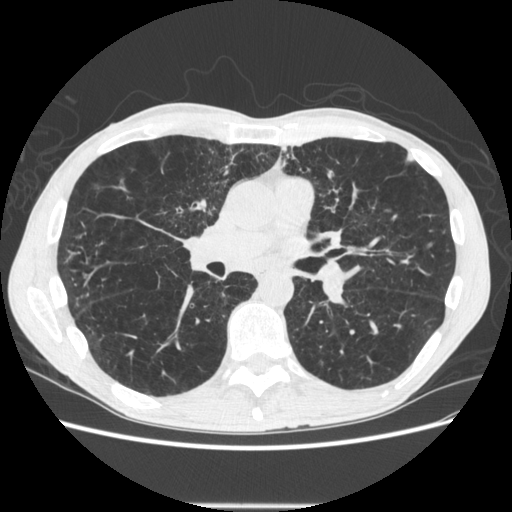
One axial slice (333 of 605, counting up from the lowest) of a chest CT acquired at 120 kVp with the STANDARD kernel; the image is 360 mm wide and the slice is 1.25 mm thick.
Pulmonary nodule, outlined by all four readers. Box on this slice left=406, top=151, right=415, bottom=162, the union of the readers' outlines on this slice; longest diameter on this slice 6.0–8.5 mm across the four outlines. The readers' ratings, as ranges where they differ, for the whole nodule: texture 5/5 (solid), all four readers agreeing; margin from 4/5 to 5/5 (circumscribed) across the four readers; sphericity from 3/5 (ovoid) to 5/5 (round) across the four readers; calcification absent from all four readers; internal structure soft tissue, all four readers agreeing; subtlety 4/5 from all four readers; malignancy likelihood 1–3/5 (the readers disagree). Scale key (1–5): texture non-solid→solid, margin indistinct→circumscribed, sphericity linear→round, subtlety extremely subtle→obvious, malignancy likelihood highly unlikely→highly suspicious of cancer. Box edges are in pixels from the top-left corner of the image.